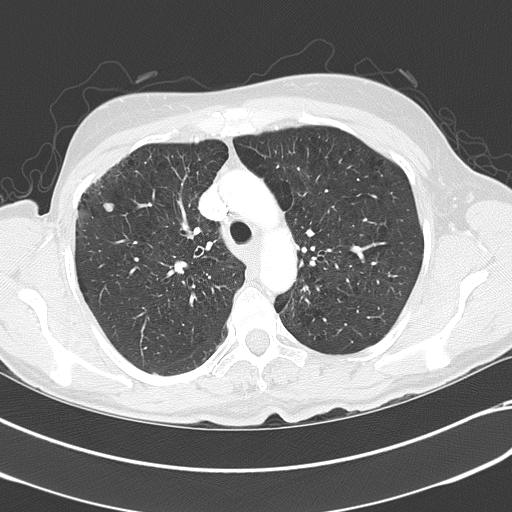
Axial chest CT slice 260 of 351 (counted from the lowest slice); 2.00 mm thick, image width 329 mm. Pulmonary nodule, outlined by all four readers. Box on this slice left=102, top=203, right=115, bottom=213, the union of the readers' outlines on this slice; median longest diameter on this slice 7.8 mm (readers' outlines 7.5–8.1 mm). Ratings, median across the readers with their spread, for the whole nodule: median texture 5/5 (solid) (readers ranged 1/5 (non-solid) to 5/5 (solid)); margin 5/5 (circumscribed) from all four readers; median sphericity 3.5/5 (readers ranged 3/5 (ovoid) to 4/5); calcification absent, all four readers agreeing; internal structure soft tissue, all four readers agreeing; subtlety 5/5, all four readers agreeing; malignancy likelihood 3/5 at the median of four readers, spread 3–4. Scale key (1–5): texture non-solid→solid, margin indistinct→circumscribed, sphericity linear→round, subtlety extremely subtle→obvious, malignancy likelihood highly unlikely→highly suspicious of cancer. Box edges are in pixels from the top-left corner of the image.
Scan settings: 120 kVp, B70f reconstruction kernel.